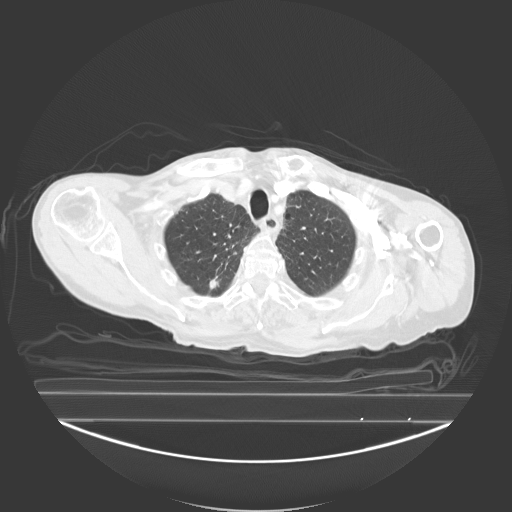
Axial chest CT slice 223 of 278 (counted from the lowest slice); tube voltage 130 kVp, convolution kernel B40s; slices 3.00 mm thick, image width 500 mm.
Pulmonary nodule at left=209, top=277, right=219, bottom=290 (box = the union of the readers' outlines on this slice), outlined by all four readers; median longest diameter on this slice 10.5 mm (readers' outlines 10.4–13.1 mm). Ratings, median across the readers with their spread, for the whole nodule: median texture 4.5/5 (readers ranged 4/5 to 5/5 (solid)); margin 4/5 at the median of four readers, spread 2/5 to 4/5; median sphericity 3.5/5 (readers ranged 3/5 (ovoid) to 5/5 (round)); calcification absent, all four readers agreeing; internal structure soft tissue from all four readers; median subtlety 4.5/5 (readers ranged 4–5); median malignancy likelihood 3.5/5 (readers ranged 2–4). Scale key (1–5): texture non-solid→solid, margin indistinct→circumscribed, sphericity linear→round, subtlety extremely subtle→obvious, malignancy likelihood highly unlikely→highly suspicious of cancer. Box edges are in pixels from the top-left corner of the image.